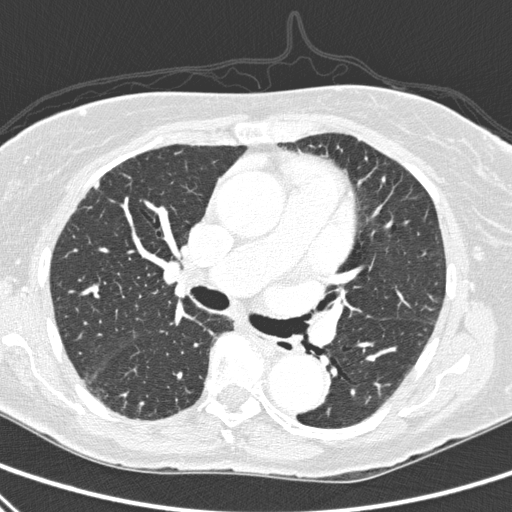
Chest CT, axial plane, 120 kVp, kernel D. Slice 185/310 from the bottom of the scan; thickness 1.00 mm; image width 329 mm.
Pulmonary nodule, outlined by two of the four readers. Box on this slice left=94, top=182, right=99, bottom=189, the union of the readers' outlines on this slice; longest diameter on this slice 5.2 mm on average over the two outlines (5.2 mm). Ratings, by the readers' most common answer with dissent counted, for the whole nodule: texture 5/5 (solid) from both readers; margin split among the readers: 4/5 (one), 5/5 (circumscribed) (one); sphericity split among the readers: 2/5 (one), 4/5 (one); calcification split among the readers: absent (one), non-central calcification (one); internal structure soft tissue, both readers agreeing; subtlety 5/5 from both readers; malignancy likelihood split among the readers: 1/5 (one), 3/5 (one). Scale key (1–5): texture non-solid→solid, margin indistinct→circumscribed, sphericity linear→round, subtlety extremely subtle→obvious, malignancy likelihood highly unlikely→highly suspicious of cancer. Box edges are in pixels from the top-left corner of the image.